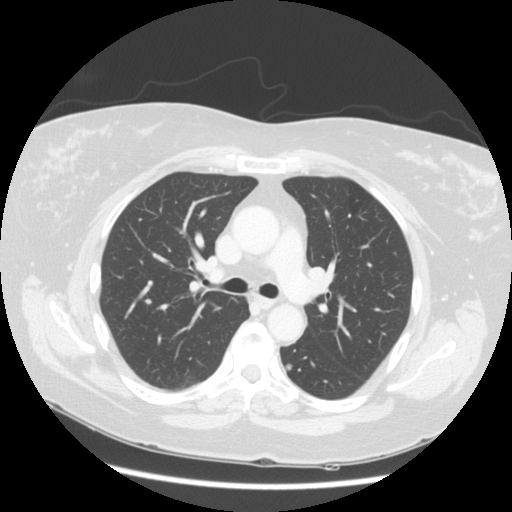
One axial slice (80 of 123, counting up from the lowest) of a chest CT acquired at 140 kVp with the STANDARD kernel; the image is 360 mm wide and the slice is 2.50 mm thick.
Pulmonary nodule at left=285, top=364, right=293, bottom=371 (box = the union of the readers' outlines on this slice), outlined by all four readers; median longest diameter on this slice 5.6 mm (readers' outlines 5.1–6.0 mm). Ratings, median across the readers with their spread, for the whole nodule: texture 5/5 (solid) from all four readers; margin 5/5 (circumscribed), all four readers agreeing; sphericity 5/5 (round) at the median of four readers, spread 4/5 to 5/5 (round); calcification absent, all four readers agreeing; internal structure soft tissue, all four readers agreeing; median subtlety 3.5/5 (readers ranged 3–5); median malignancy likelihood 2.5/5 (readers ranged 2–4). Scale key (1–5): texture non-solid→solid, margin indistinct→circumscribed, sphericity linear→round, subtlety extremely subtle→obvious, malignancy likelihood highly unlikely→highly suspicious of cancer. Box edges are in pixels from the top-left corner of the image.